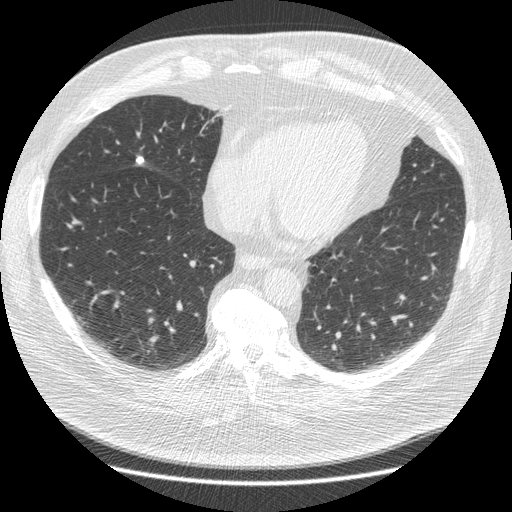
Axial slice 139 of 426 of a chest CT (slice 1 is the lowest), reconstructed with the STANDARD kernel at 120 kVp; 1.25 mm slice thickness and 380 mm image width.
Pulmonary nodule at left=135, top=156, right=145, bottom=165 (box = the union of the readers' outlines on this slice), outlined by all four readers; longest diameter on this slice 7.3 mm on average over the four outlines (6.6–7.6 mm). Ratings, by the readers' most common answer with dissent counted, for the whole nodule: texture 5/5 (solid) from all four readers; margin 5/5 (circumscribed), all four readers agreeing; sphericity split among the readers: 4/5 (two), 5/5 (round) (two); calcification solid calcification, all four readers agreeing; internal structure soft tissue, all four readers agreeing; subtlety 5/5, all four readers agreeing; malignancy likelihood 1/5 from all four readers. Scale key (1–5): texture non-solid→solid, margin indistinct→circumscribed, sphericity linear→round, subtlety extremely subtle→obvious, malignancy likelihood highly unlikely→highly suspicious of cancer. Box edges are in pixels from the top-left corner of the image.